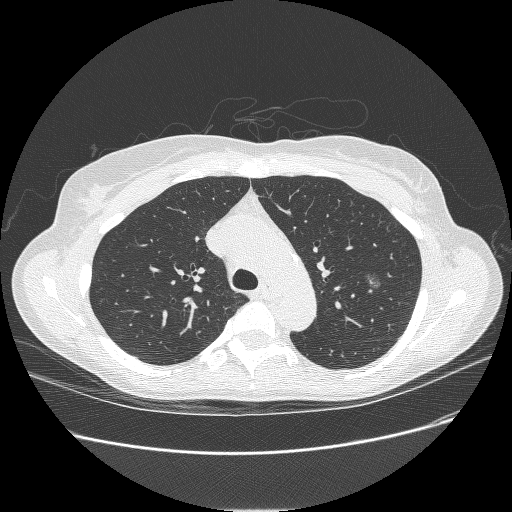
Axial slice 180 of 238 of a chest CT (slice 1 is the lowest), reconstructed with the BONE kernel at 120 kVp; 1.25 mm slice thickness and 360 mm image width.
Pulmonary nodule, outlined by all four readers. Box on this slice left=363, top=271, right=383, bottom=291, the union of the readers' outlines on this slice; longest diameter on this slice 13.4 mm on average over the four outlines (11.4–15.4 mm). The readers' prevailing ratings and who disagreed, for the whole nodule: most readers (three of four) put texture at 1/5 (non-solid), others 3/5 (part-solid) (one); margin 1/5 (indistinct) by three of four readers; the rest gave 5/5 (circumscribed) (one); sphericity 4/5 by three of four readers; the rest gave 3/5 (ovoid) (one); calcification absent from all four readers; internal structure soft tissue, all four readers agreeing; subtlety 4/5 by two of four readers; the rest gave 3/5 (one), 5/5 (one); malignancy likelihood 4/5 by two of four readers; the rest gave 2/5 (one), 3/5 (one). Scale key (1–5): texture non-solid→solid, margin indistinct→circumscribed, sphericity linear→round, subtlety extremely subtle→obvious, malignancy likelihood highly unlikely→highly suspicious of cancer. Box edges are in pixels from the top-left corner of the image.